One axial slice (161 of 241, counting up from the lowest) of a chest CT acquired at 120 kVp with the BONE kernel; the image is 300 mm wide and the slice is 1.25 mm thick.
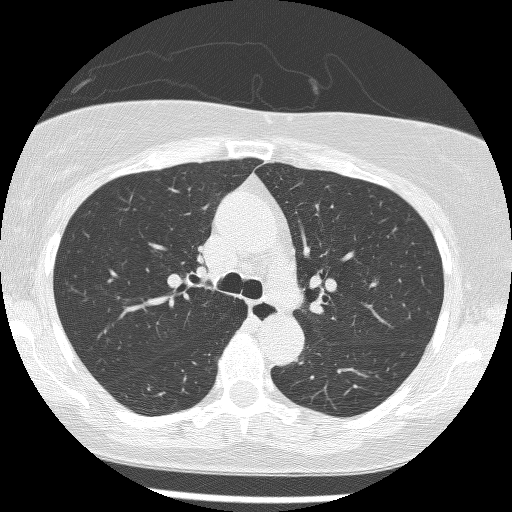
This slice carries no reader outline of a nodule 3 mm or larger.